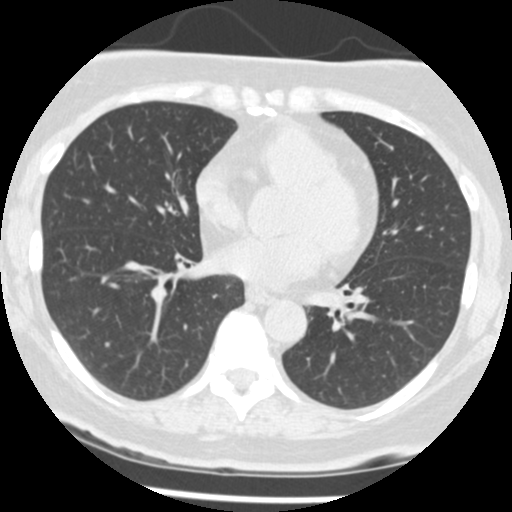
Axial slice 199 of 433 of a chest CT (slice 1 is the lowest), reconstructed with the STANDARD kernel at 120 kVp; 1.25 mm slice thickness and 280 mm image width.
Pulmonary nodule at left=104, top=342, right=110, bottom=348 (box = the union of the readers' outlines on this slice), outlined by three of the four readers; longest diameter on this slice 3.1 mm on average over the three outlines (2.3–3.7 mm). The readers' prevailing ratings and who disagreed, for the whole nodule: texture 5/5 (solid) from all three readers; margin 5/5 (circumscribed) from all three readers; sphericity 5/5 (round) from all three readers; calcification solid calcification from all three readers; internal structure soft tissue from all three readers; subtlety 5/5 from all three readers; malignancy likelihood 1/5 from all three readers. Scale key (1–5): texture non-solid→solid, margin indistinct→circumscribed, sphericity linear→round, subtlety extremely subtle→obvious, malignancy likelihood highly unlikely→highly suspicious of cancer. Box edges are in pixels from the top-left corner of the image.